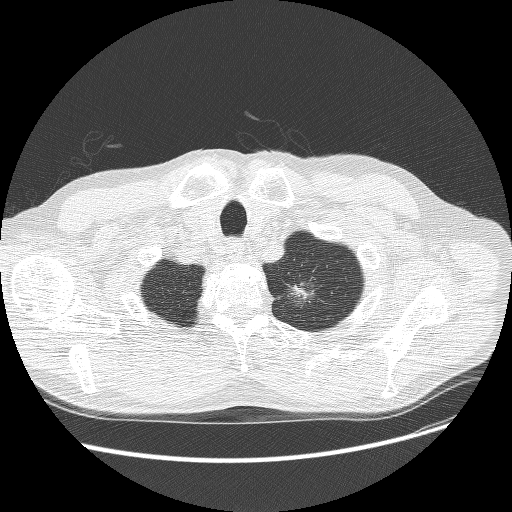
This is axial slice 247 of 268 (slice 1 is the lowest) of a chest CT; the image is 380 mm wide and the slice is 1.25 mm thick. Pulmonary nodule at left=284, top=279, right=319, bottom=309 (box = the union of the readers' outlines on this slice), outlined by three of the four readers; longest diameter on this slice 23.5–26.1 mm across the three outlines. The readers' ratings, as ranges where they differ, for the whole nodule: texture 3/5 (part-solid) from all three readers; margin 1/5 (indistinct) from all three readers; sphericity from 3/5 (ovoid) to 4/5 across the three readers; calcification absent from all three readers; internal structure soft tissue, all three readers agreeing; subtlety rated between 4 and 5 out of 5 by the three readers; malignancy likelihood 4–5/5 (the readers disagree). Scale key (1–5): texture non-solid→solid, margin indistinct→circumscribed, sphericity linear→round, subtlety extremely subtle→obvious, malignancy likelihood highly unlikely→highly suspicious of cancer. Box edges are in pixels from the top-left corner of the image.
Acquired at 120 kVp and reconstructed with the BONE kernel.